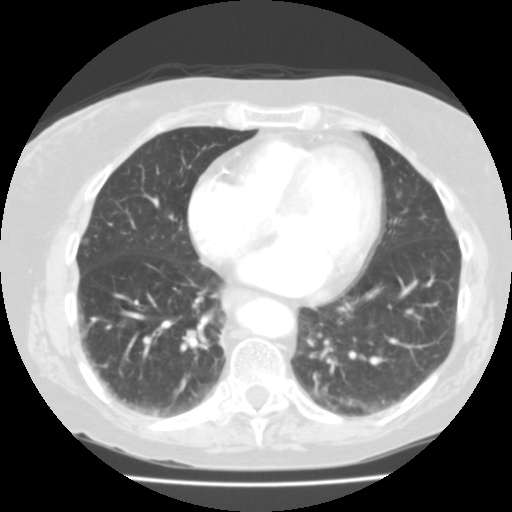
One axial slice (51 of 136, counting up from the lowest) of a chest CT acquired at 135 kVp with the FC03 kernel; the image is 330 mm wide and the slice is 2.00 mm thick.
Pulmonary nodule outlined by one of the four readers; box left=82, top=238, right=89, bottom=245 (that reader's outline on this slice); longest diameter on this slice 5.5 mm. Ratings by that reader, for the whole nodule: texture 1/5 (non-solid); margin 2/5; sphericity 5/5 (round); calcification absent; internal structure soft tissue; subtlety 1/5; malignancy likelihood 2/5. Scale key (1–5): texture non-solid→solid, margin indistinct→circumscribed, sphericity linear→round, subtlety extremely subtle→obvious, malignancy likelihood highly unlikely→highly suspicious of cancer. Box edges are in pixels from the top-left corner of the image.